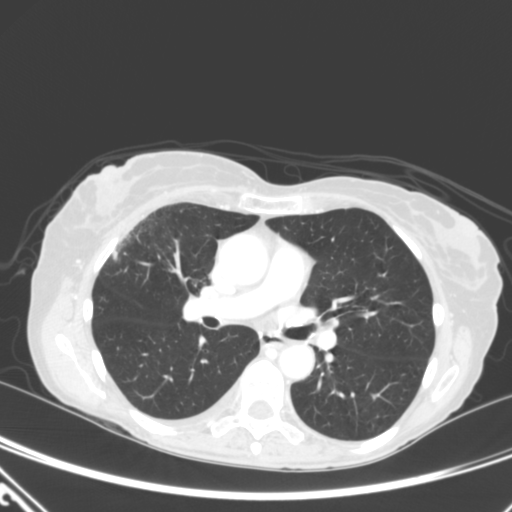
Slice 189/320 of a chest CT, counting up from the lowest; image width 339 mm, slice thickness 2.00 mm. Pulmonary nodule outlined by all four readers; box left=111, top=250, right=118, bottom=262 (the union of the readers' outlines on this slice); the four outlines give a longest diameter on this slice between 4.0 and 8.2 mm. Ratings across the readers, for the whole nodule: texture 5/5 (solid), all four readers agreeing; margin from 3/5 to 5/5 (circumscribed) across the four readers; sphericity from 3/5 (ovoid) to 5/5 (round) across the four readers; calcification absent, all four readers agreeing; internal structure soft tissue, all four readers agreeing; subtlety 5/5 from all four readers; malignancy likelihood rated between 2 and 5 out of 5 by the four readers. Scale key (1–5): texture non-solid→solid, margin indistinct→circumscribed, sphericity linear→round, subtlety extremely subtle→obvious, malignancy likelihood highly unlikely→highly suspicious of cancer. Box edges are in pixels from the top-left corner of the image.
Acquired at 120 kVp and reconstructed with the B kernel.